Axial chest CT slice 108 of 225 (counted from the lowest slice); tube voltage 120 kVp, convolution kernel BONE; slices 1.25 mm thick, image width 326 mm.
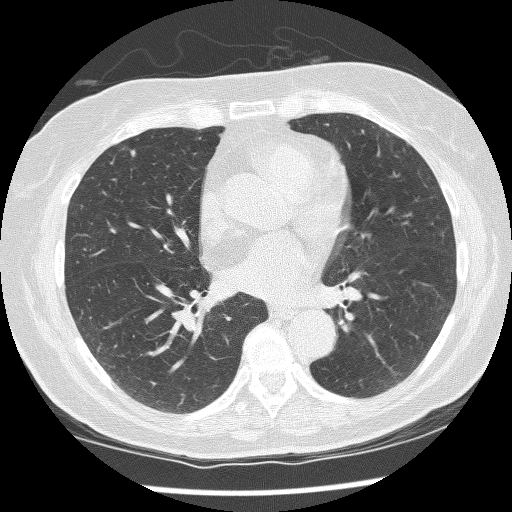
Pulmonary nodule at left=130, top=149, right=135, bottom=157 (box = the union of the readers' outlines on this slice), outlined by two of the four readers; median longest diameter on this slice 5.1 mm (readers' outlines 5.1 mm). Ratings, median across the readers with their spread, for the whole nodule: texture 5/5 (solid) from both readers; median margin 4/5 (readers ranged 3/5 to 5/5 (circumscribed)); sphericity 3/5 (ovoid) at the median of two readers, spread 2/5 to 4/5; calcification absent from both readers; internal structure soft tissue from both readers; subtlety 4/5, both readers agreeing; median malignancy likelihood 2.5/5 (readers ranged 2–3). Scale key (1–5): texture non-solid→solid, margin indistinct→circumscribed, sphericity linear→round, subtlety extremely subtle→obvious, malignancy likelihood highly unlikely→highly suspicious of cancer. Box edges are in pixels from the top-left corner of the image.